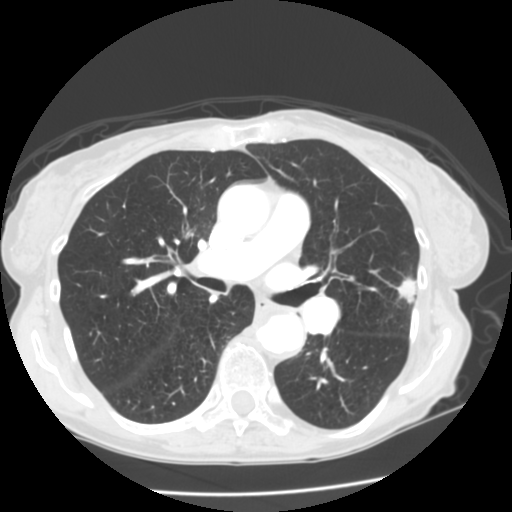
Axial slice 83 of 141 of a chest CT (slice 1 is the lowest), reconstructed with the STANDARD kernel at 120 kVp; 2.50 mm slice thickness and 320 mm image width.
Pulmonary nodule outlined by all four readers; box left=395, top=272, right=418, bottom=304 (the union of the readers' outlines on this slice); longest diameter on this slice 16.3–20.1 mm across the four outlines. Ratings across the readers, for the whole nodule: texture from 4/5 to 5/5 (solid) across the four readers; margin from 3/5 to 5/5 (circumscribed) across the four readers; sphericity from 3/5 (ovoid) to 5/5 (round) across the four readers; calcification absent, all four readers agreeing; internal structure soft tissue from all four readers; subtlety 5/5 from all four readers; malignancy likelihood 3–5/5 (the readers disagree). Scale key (1–5): texture non-solid→solid, margin indistinct→circumscribed, sphericity linear→round, subtlety extremely subtle→obvious, malignancy likelihood highly unlikely→highly suspicious of cancer. Box edges are in pixels from the top-left corner of the image.